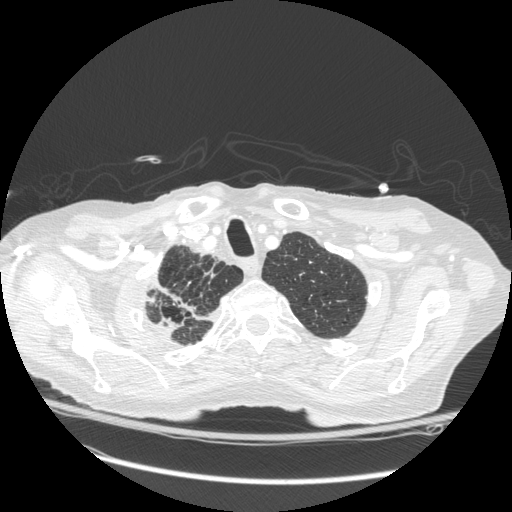
Axial chest CT slice 240 of 272 (counted from the lowest slice); tube voltage 120 kVp, convolution kernel STANDARD; slices 1.25 mm thick, image width 380 mm.
Pulmonary nodule at left=154, top=280, right=221, bottom=338 (box = the one reader's outline on this slice), outlined by all four readers, one of them on this slice; longest diameter on this slice 54.9 mm. Ratings, by the readers' most common answer with dissent counted, for the whole nodule: texture 5/5 (solid) from all four readers; margin 3/5 by three of four readers; the rest gave 5/5 (circumscribed) (one); most readers (three of four) put sphericity at 3/5 (ovoid), others 4/5 (one); calcification absent from all four readers; internal structure soft tissue from all four readers; subtlety 5/5 from all four readers; malignancy likelihood 5/5 by three of four readers; the rest gave 4/5 (one). Scale key (1–5): texture non-solid→solid, margin indistinct→circumscribed, sphericity linear→round, subtlety extremely subtle→obvious, malignancy likelihood highly unlikely→highly suspicious of cancer. Box edges are in pixels from the top-left corner of the image.